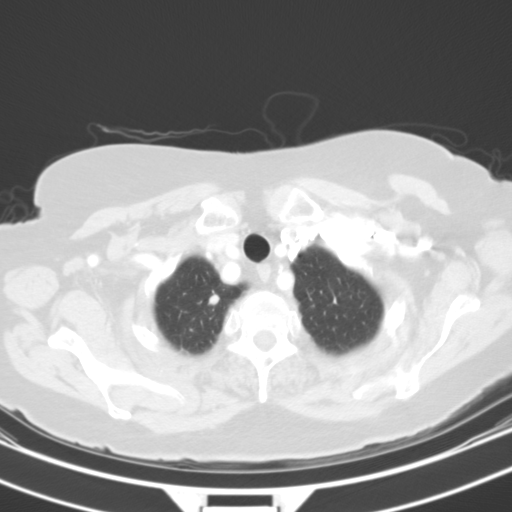
Chest CT, axial plane, 130 kVp, kernel B31s. Slice 98/109 from the bottom of the scan; thickness 3.00 mm; image width 322 mm.
Pulmonary nodule, outlined by all four readers. Box on this slice left=209, top=294, right=220, bottom=305, the union of the readers' outlines on this slice; longest diameter on this slice 6.7–8.1 mm across the four outlines. Ratings across the readers, for the whole nodule: texture from 4/5 to 5/5 (solid) across the four readers; margin from 4/5 to 5/5 (circumscribed) across the four readers; sphericity from 3/5 (ovoid) to 5/5 (round) across the four readers; calcification absent, all four readers agreeing; internal structure soft tissue from all four readers; subtlety 3–5/5 (the readers disagree); malignancy likelihood from 2/5 to 4/5 across the four readers. Scale key (1–5): texture non-solid→solid, margin indistinct→circumscribed, sphericity linear→round, subtlety extremely subtle→obvious, malignancy likelihood highly unlikely→highly suspicious of cancer. Box edges are in pixels from the top-left corner of the image.